One axial slice (174 of 506, counting up from the lowest) of a chest CT acquired at 120 kVp with the STANDARD kernel; the image is 340 mm wide and the slice is 1.25 mm thick.
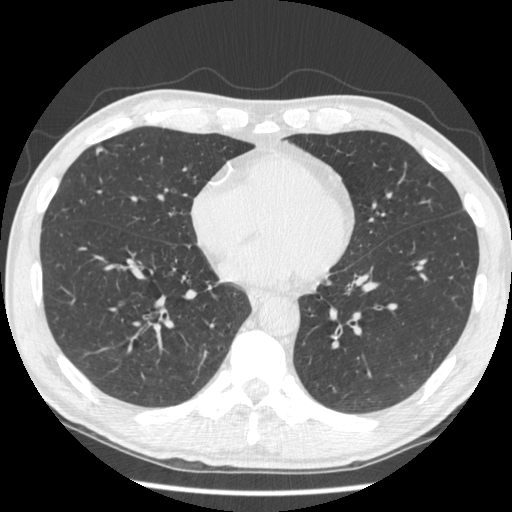
Pulmonary nodule outlined by one of the four readers; box left=95, top=147, right=104, bottom=156 (that reader's outline on this slice); longest diameter on this slice 7.6 mm. Ratings by that reader, for the whole nodule: texture 4/5; margin 4/5; sphericity 2/5; calcification absent; internal structure soft tissue; subtlety 4/5; malignancy likelihood 2/5. Scale key (1–5): texture non-solid→solid, margin indistinct→circumscribed, sphericity linear→round, subtlety extremely subtle→obvious, malignancy likelihood highly unlikely→highly suspicious of cancer. Box edges are in pixels from the top-left corner of the image.